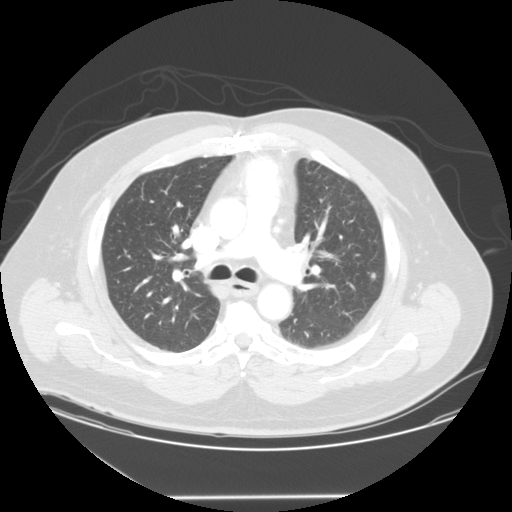
Slice 92/127 of a chest CT, counting up from the lowest; image width 440 mm, slice thickness 2.50 mm. Pulmonary nodule, outlined by all four readers. Box on this slice left=370, top=272, right=376, bottom=279, the union of the readers' outlines on this slice; longest diameter on this slice 5.5 mm on average over the four outlines (4.3–6.2 mm). Ratings, by the readers' most common answer with dissent counted, for the whole nodule: texture 5/5 (solid), all four readers agreeing; most readers (three of four) put margin at 4/5, others 5/5 (circumscribed) (one); most readers (three of four) put sphericity at 4/5, others 5/5 (round) (one); calcification absent, all four readers agreeing; internal structure soft tissue from all four readers; subtlety 3/5 by two of four readers; the rest gave 4/5 (one), 5/5 (one); malignancy likelihood split among the readers: 2/5 (two), 3/5 (two). Scale key (1–5): texture non-solid→solid, margin indistinct→circumscribed, sphericity linear→round, subtlety extremely subtle→obvious, malignancy likelihood highly unlikely→highly suspicious of cancer. Box edges are in pixels from the top-left corner of the image.
Tube voltage 120 kVp; convolution kernel STANDARD.